One axial slice (57 of 150, counting up from the lowest) of a chest CT acquired at 120 kVp with the STANDARD kernel; the image is 420 mm wide and the slice is 2.50 mm thick.
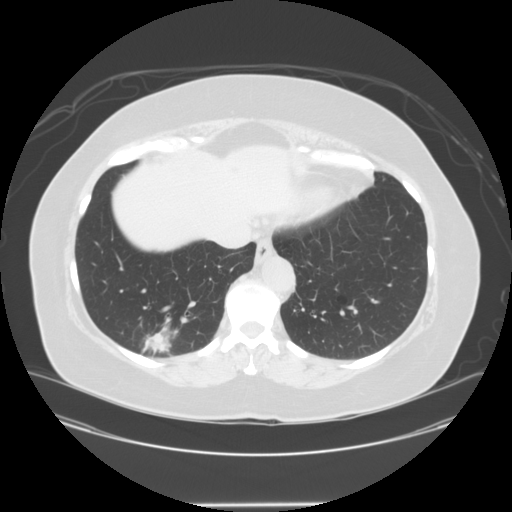
Pulmonary nodule at left=138, top=324, right=179, bottom=355 (box = the union of the readers' outlines on this slice), outlined by three of the four readers; median longest diameter on this slice 32.4 mm (readers' outlines 29.6–34.4 mm). Median ratings and the readers' spread, for the whole nodule: texture 5/5 (solid) from all three readers; margin 4/5 at the median of three readers, spread 2/5 to 4/5; median sphericity 4/5 (readers ranged 3/5 (ovoid) to 5/5 (round)); calcification absent from all three readers; internal structure soft tissue from all three readers; subtlety 5/5, all three readers agreeing; malignancy likelihood 5/5 from all three readers. Scale key (1–5): texture non-solid→solid, margin indistinct→circumscribed, sphericity linear→round, subtlety extremely subtle→obvious, malignancy likelihood highly unlikely→highly suspicious of cancer. Box edges are in pixels from the top-left corner of the image.